Axial slice 95 of 139 of a chest CT (slice 1 is the lowest), reconstructed with the STANDARD kernel at 120 kVp; 2.50 mm slice thickness and 360 mm image width.
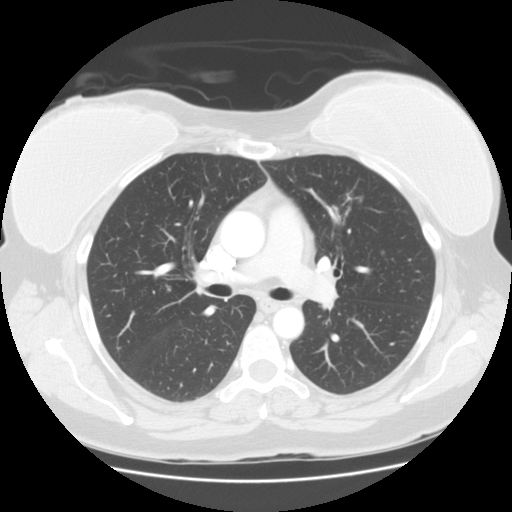
Pulmonary nodule at left=380, top=250, right=385, bottom=256 (box = the union of the readers' outlines on this slice), outlined by two of the four readers; longest diameter on this slice 4.3 mm on average over the two outlines (3.5–5.1 mm). The readers' prevailing ratings and who disagreed, for the whole nodule: texture split among the readers: 1/5 (non-solid) (one), 2/5 (one); margin split among the readers: 1/5 (indistinct) (one), 2/5 (one); sphericity 4/5, both readers agreeing; calcification absent from both readers; internal structure soft tissue, both readers agreeing; subtlety split among the readers: 2/5 (one), 3/5 (one); malignancy likelihood 3/5, both readers agreeing. Scale key (1–5): texture non-solid→solid, margin indistinct→circumscribed, sphericity linear→round, subtlety extremely subtle→obvious, malignancy likelihood highly unlikely→highly suspicious of cancer. Box edges are in pixels from the top-left corner of the image.